Chest CT, axial plane, 130 kVp, kernel B31s. Slice 111/135 from the bottom of the scan; thickness 3.00 mm; image width 364 mm.
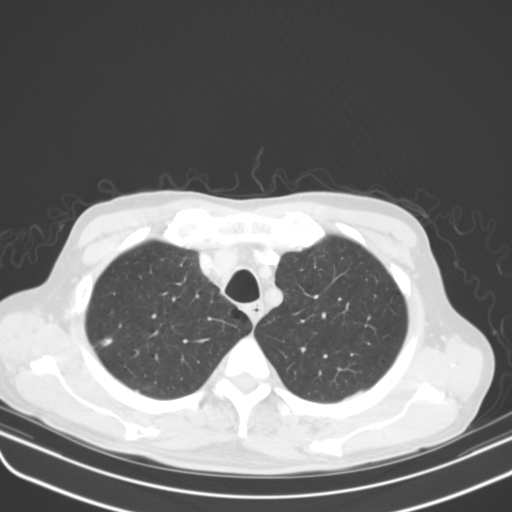
Pulmonary nodule outlined by one of the four readers; box left=99, top=338, right=113, bottom=346 (that reader's outline on this slice); longest diameter on this slice 10.2 mm. Ratings by that reader, for the whole nodule: texture 5/5 (solid); margin 4/5; sphericity 3/5 (ovoid); calcification absent; internal structure soft tissue; subtlety 5/5; malignancy likelihood 3/5. Scale key (1–5): texture non-solid→solid, margin indistinct→circumscribed, sphericity linear→round, subtlety extremely subtle→obvious, malignancy likelihood highly unlikely→highly suspicious of cancer. Box edges are in pixels from the top-left corner of the image.